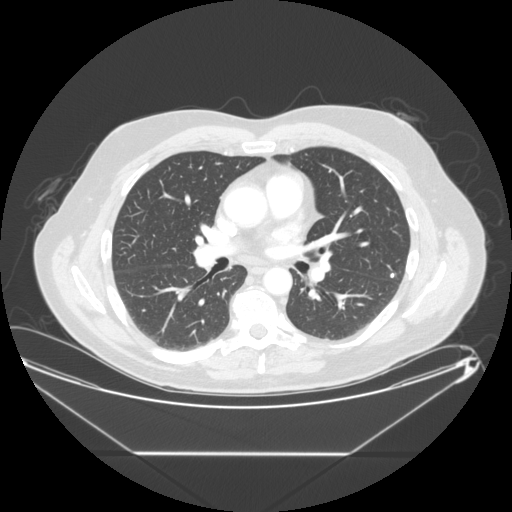
Axial slice 142 of 265 of a chest CT (slice 1 is the lowest), reconstructed with the STANDARD kernel at 120 kVp; 1.25 mm slice thickness and 452 mm image width.
Pulmonary nodule at left=390, top=272, right=396, bottom=279 (box = the union of the readers' outlines on this slice), outlined by three of the four readers; median longest diameter on this slice 6.4 mm (readers' outlines 5.1–7.5 mm). Ratings, median across the readers with their spread, for the whole nodule: texture 5/5 (solid), all three readers agreeing; margin 5/5 (circumscribed), all three readers agreeing; median sphericity 4/5 (readers ranged 3/5 (ovoid) to 5/5 (round)); calcification solid calcification, all three readers agreeing; internal structure soft tissue from all three readers; median subtlety 5/5 (readers ranged 4–5); malignancy likelihood 1/5 from all three readers. Scale key (1–5): texture non-solid→solid, margin indistinct→circumscribed, sphericity linear→round, subtlety extremely subtle→obvious, malignancy likelihood highly unlikely→highly suspicious of cancer. Box edges are in pixels from the top-left corner of the image.